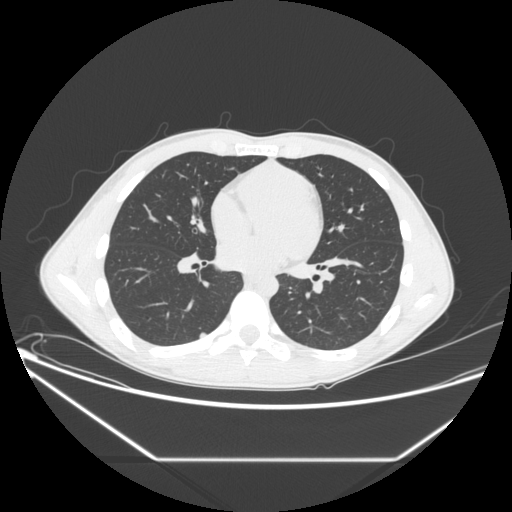
Axial slice 104 of 256 of a chest CT (slice 1 is the lowest), reconstructed with the STANDARD kernel at 120 kVp; 1.25 mm slice thickness and 400 mm image width.
Pulmonary nodule at left=199, top=332, right=206, bottom=339 (box = that reader's outline on this slice), outlined by one of the four readers; longest diameter on this slice 7.2 mm. Ratings by that reader, for the whole nodule: texture 5/5 (solid); margin 5/5 (circumscribed); sphericity 3/5 (ovoid); calcification absent; internal structure soft tissue; subtlety 3/5; malignancy likelihood 2/5. Scale key (1–5): texture non-solid→solid, margin indistinct→circumscribed, sphericity linear→round, subtlety extremely subtle→obvious, malignancy likelihood highly unlikely→highly suspicious of cancer. Box edges are in pixels from the top-left corner of the image.